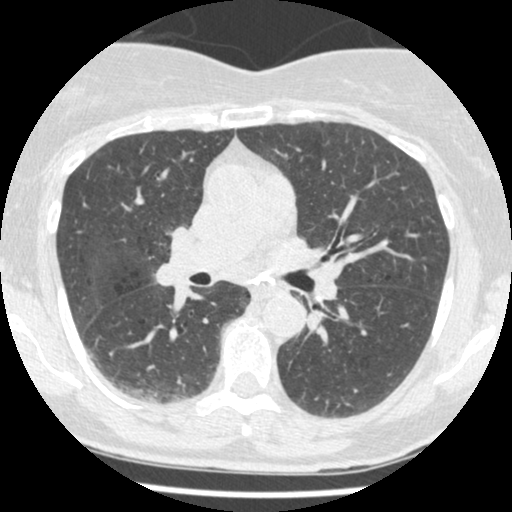
This is axial slice 285 of 465 (slice 1 is the lowest) of a chest CT; the image is 300 mm wide and the slice is 1.25 mm thick. Pulmonary nodule, outlined by all four readers, two of them on this slice. Box on this slice left=422, top=257, right=427, bottom=260, the union of the readers' outlines on this slice; longest diameter on this slice 2.9–3.0 mm across the two outlines. The readers' ratings, as ranges where they differ, for the whole nodule: texture 5/5 (solid) from all four readers; margin from 4/5 to 5/5 (circumscribed) across the four readers; sphericity from 3/5 (ovoid) to 4/5 across the four readers; calcification absent from all four readers; internal structure soft tissue, all four readers agreeing; subtlety 2–4/5 (the readers disagree); malignancy likelihood 2–3/5 (the readers disagree). Scale key (1–5): texture non-solid→solid, margin indistinct→circumscribed, sphericity linear→round, subtlety extremely subtle→obvious, malignancy likelihood highly unlikely→highly suspicious of cancer. Box edges are in pixels from the top-left corner of the image.
Tube voltage 120 kVp; convolution kernel STANDARD.